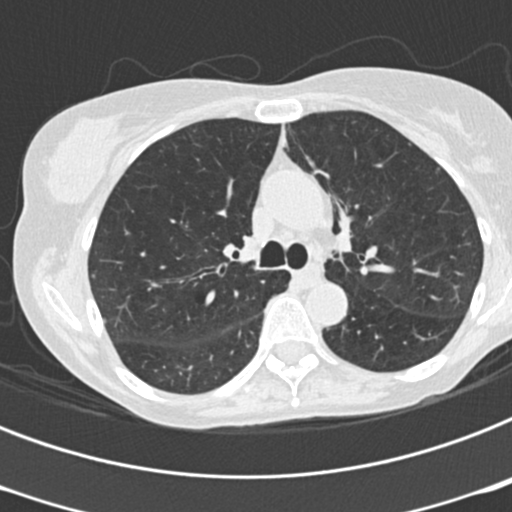
This is axial slice 139 of 199 (slice 1 is the lowest) of a chest CT; the image is 290 mm wide and the slice is 2.00 mm thick. This slice carries no reader outline of a nodule 3 mm or larger.
Acquired at 120 kVp and reconstructed with the B30f kernel.